Axial chest CT slice 69 of 154 (counted from the lowest slice); tube voltage 120 kVp, convolution kernel STANDARD; slices 2.50 mm thick, image width 340 mm.
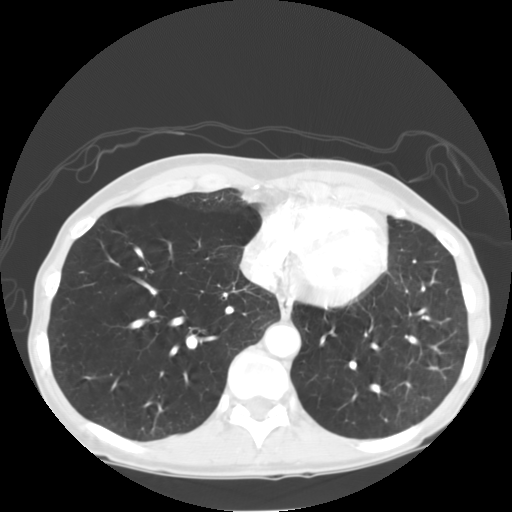
None of the four readers outlined a nodule of 3 mm or more on this slice.